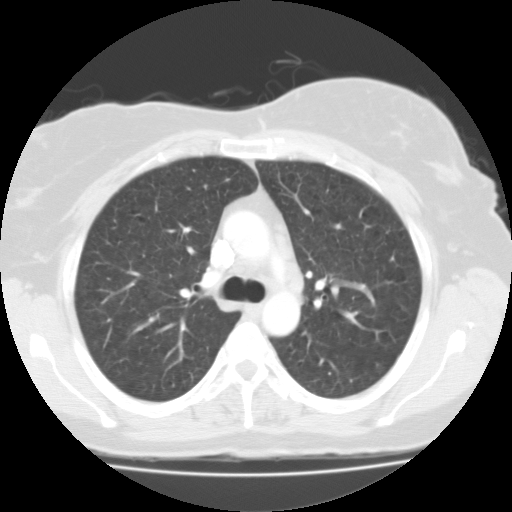
This is axial slice 81 of 113 (slice 1 is the lowest) of a chest CT; the image is 357 mm wide and the slice is 3.00 mm thick. None of the four readers outlined a nodule of 3 mm or more on this slice.
Scan settings: 135 kVp, FC01 reconstruction kernel.